One axial slice (108 of 257, counting up from the lowest) of a chest CT acquired at 120 kVp with the STANDARD kernel; the image is 400 mm wide and the slice is 1.25 mm thick.
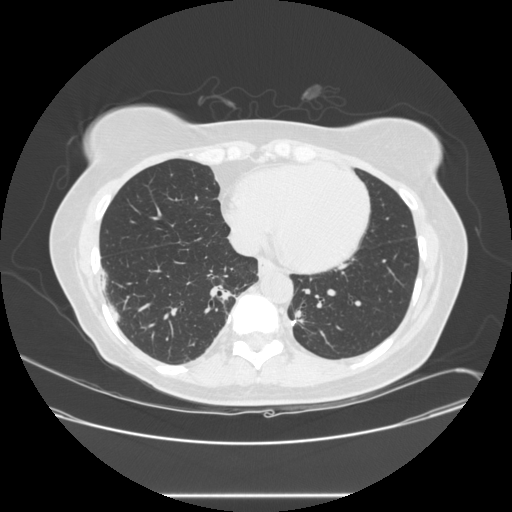
Pulmonary nodule, outlined by all four readers, one of them on this slice. Box on this slice left=211, top=284, right=232, bottom=301, the one reader's outline on this slice; longest diameter on this slice 17.1 mm. The readers' prevailing ratings and who disagreed, for the whole nodule: texture 5/5 (solid) from all four readers; margin 5/5 (circumscribed) by two of four readers; the rest gave 1/5 (indistinct) (one), 4/5 (one); sphericity split among the readers: 3/5 (ovoid) (two), 4/5 (two); calcification absent from all four readers; internal structure soft tissue, all four readers agreeing; subtlety 5/5 from all four readers; malignancy likelihood 5/5 from all four readers. Scale key (1–5): texture non-solid→solid, margin indistinct→circumscribed, sphericity linear→round, subtlety extremely subtle→obvious, malignancy likelihood highly unlikely→highly suspicious of cancer. Box edges are in pixels from the top-left corner of the image.